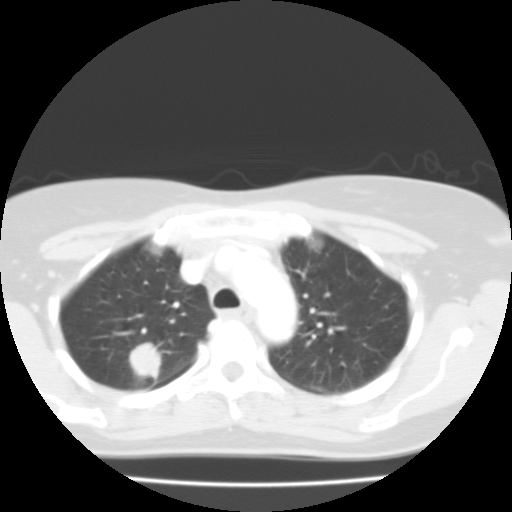
Chest CT, axial plane, 135 kVp, kernel FC01. Slice 73/99 from the bottom of the scan; thickness 3.00 mm; image width 300 mm.
Pulmonary nodule outlined by all four readers; box left=128, top=341, right=163, bottom=383 (the union of the readers' outlines on this slice); median longest diameter on this slice 22.8 mm (readers' outlines 21.8–24.2 mm). Median ratings and the readers' spread, for the whole nodule: texture 5/5 (solid), all four readers agreeing; median margin 4/5 (readers ranged 4/5 to 5/5 (circumscribed)); median sphericity 4.5/5 (readers ranged 4/5 to 5/5 (round)); calcification absent from all four readers; internal structure soft tissue, all four readers agreeing; median subtlety 5/5 (readers ranged 3–5); malignancy likelihood 4/5 at the median of four readers, spread 2–5. Scale key (1–5): texture non-solid→solid, margin indistinct→circumscribed, sphericity linear→round, subtlety extremely subtle→obvious, malignancy likelihood highly unlikely→highly suspicious of cancer. Box edges are in pixels from the top-left corner of the image.